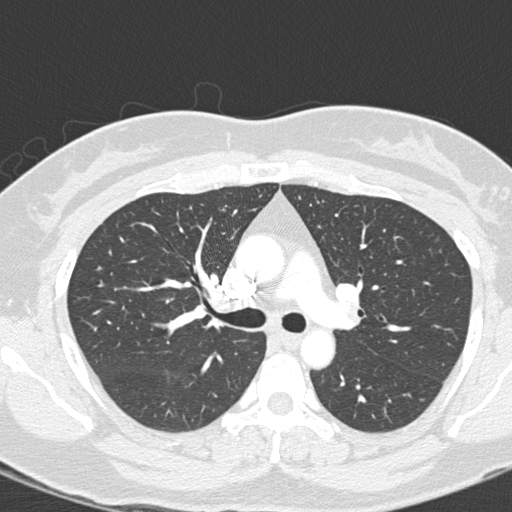
One axial slice (188 of 278, counting up from the lowest) of a chest CT acquired at 120 kVp with the B45f kernel; the image is 290 mm wide and the slice is 1.00 mm thick.
Pulmonary nodule outlined by three of the four readers, one of them on this slice; box left=435, top=237, right=439, bottom=242 (the one reader's outline on this slice); longest diameter on this slice 3.6 mm. Ratings, by the readers' most common answer with dissent counted, for the whole nodule: texture split among the readers: 1/5 (non-solid) (one), 4/5 (one), 5/5 (solid) (one); margin split among the readers: 1/5 (indistinct) (one), 4/5 (one), 5/5 (circumscribed) (one); sphericity split among the readers: 3/5 (ovoid) (one), 4/5 (one), 5/5 (round) (one); calcification absent by two of three readers, solid calcification (one); internal structure soft tissue from all three readers; subtlety split among the readers: 1/5 (one), 3/5 (one), 5/5 (one); malignancy likelihood split among the readers: 1/5 (one), 3/5 (one), 4/5 (one). Scale key (1–5): texture non-solid→solid, margin indistinct→circumscribed, sphericity linear→round, subtlety extremely subtle→obvious, malignancy likelihood highly unlikely→highly suspicious of cancer. Box edges are in pixels from the top-left corner of the image.